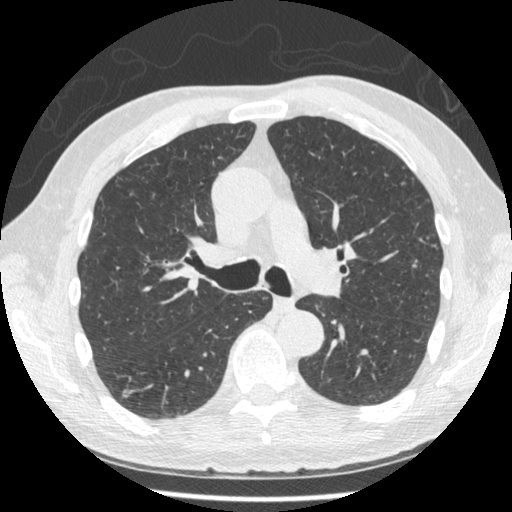
Axial slice 297 of 481 of a chest CT (slice 1 is the lowest), reconstructed with the STANDARD kernel at 120 kVp; 1.25 mm slice thickness and 340 mm image width.
Pulmonary nodule at left=120, top=390, right=131, bottom=399 (box = that reader's outline on this slice), outlined by one of the four readers; longest diameter on this slice 8.7 mm. Ratings by that reader, for the whole nodule: texture 5/5 (solid); margin 5/5 (circumscribed); sphericity 3/5 (ovoid); calcification absent; internal structure soft tissue; subtlety 4/5; malignancy likelihood 3/5. Scale key (1–5): texture non-solid→solid, margin indistinct→circumscribed, sphericity linear→round, subtlety extremely subtle→obvious, malignancy likelihood highly unlikely→highly suspicious of cancer. Box edges are in pixels from the top-left corner of the image.